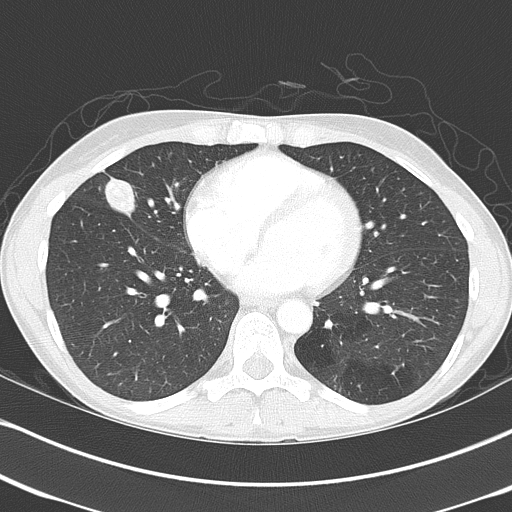
Slice 176/368 of a chest CT, counting up from the lowest; image width 319 mm, slice thickness 2.00 mm. Pulmonary nodule at left=105, top=173, right=135, bottom=219 (box = the union of the readers' outlines on this slice), outlined by all four readers; median longest diameter on this slice 25.6 mm (readers' outlines 24.2–32.6 mm). Ratings, median across the readers with their spread, for the whole nodule: texture 5/5 (solid), all four readers agreeing; median margin 4/5 (readers ranged 2/5 to 5/5 (circumscribed)); sphericity 3/5 (ovoid) at the median of four readers, spread 2/5 to 3/5 (ovoid); calcification split among the readers: laminated calcification (one), absent (one), popcorn calcification (one), non-central calcification (one); internal structure soft tissue, all four readers agreeing; subtlety 5/5, all four readers agreeing; malignancy likelihood 3/5 at the median of four readers, spread 1–5. Scale key (1–5): texture non-solid→solid, margin indistinct→circumscribed, sphericity linear→round, subtlety extremely subtle→obvious, malignancy likelihood highly unlikely→highly suspicious of cancer. Box edges are in pixels from the top-left corner of the image.
Acquired at 120 kVp and reconstructed with the B70f kernel.